Axial slice 374 of 452 of a chest CT (slice 1 is the lowest), reconstructed with the STANDARD kernel at 120 kVp; 1.25 mm slice thickness and 360 mm image width.
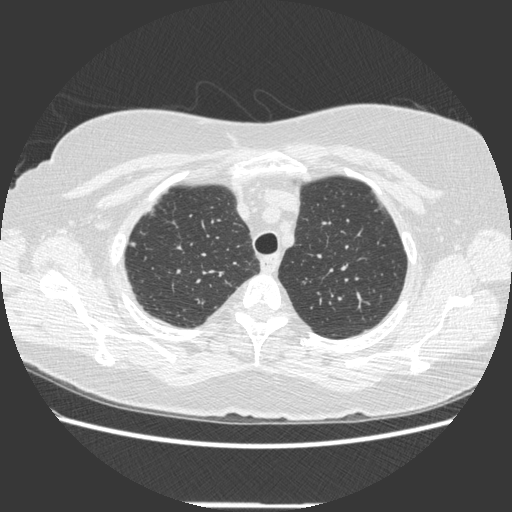
Pulmonary nodule, outlined by two of the four readers. Box on this slice left=130, top=241, right=137, bottom=248, the union of the readers' outlines on this slice; longest diameter on this slice 5.8 mm on average over the two outlines (4.7–7.0 mm). Ratings, by the readers' most common answer with dissent counted, for the whole nodule: texture split among the readers: 3/5 (part-solid) (one), 5/5 (solid) (one); margin split among the readers: 3/5 (one), 5/5 (circumscribed) (one); sphericity 4/5 from both readers; calcification absent, both readers agreeing; internal structure soft tissue from both readers; subtlety split among the readers: 2/5 (one), 4/5 (one); malignancy likelihood split among the readers: 2/5 (one), 3/5 (one). Scale key (1–5): texture non-solid→solid, margin indistinct→circumscribed, sphericity linear→round, subtlety extremely subtle→obvious, malignancy likelihood highly unlikely→highly suspicious of cancer. Box edges are in pixels from the top-left corner of the image.